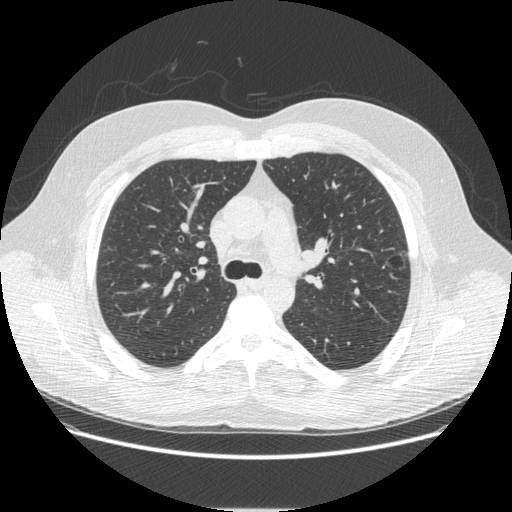
Axial chest CT slice 320 of 497 (counted from the lowest slice); tube voltage 120 kVp, convolution kernel STANDARD; slices 1.25 mm thick, image width 390 mm.
Pulmonary nodule at left=385, top=250, right=409, bottom=272 (box = the union of the readers' outlines on this slice), outlined by all four readers; longest diameter on this slice 18.4–19.4 mm across the four outlines. Ratings across the readers, for the whole nodule: texture from 1/5 (non-solid) to 3/5 (part-solid) across the four readers; margin from 2/5 to 4/5 across the four readers; sphericity from 3/5 (ovoid) to 5/5 (round) across the four readers; calcification absent from all four readers; internal structure split among the readers: air (two), soft tissue (two); subtlety 1–5/5 (the readers disagree); malignancy likelihood 1–5/5 (the readers disagree). Scale key (1–5): texture non-solid→solid, margin indistinct→circumscribed, sphericity linear→round, subtlety extremely subtle→obvious, malignancy likelihood highly unlikely→highly suspicious of cancer. Box edges are in pixels from the top-left corner of the image.